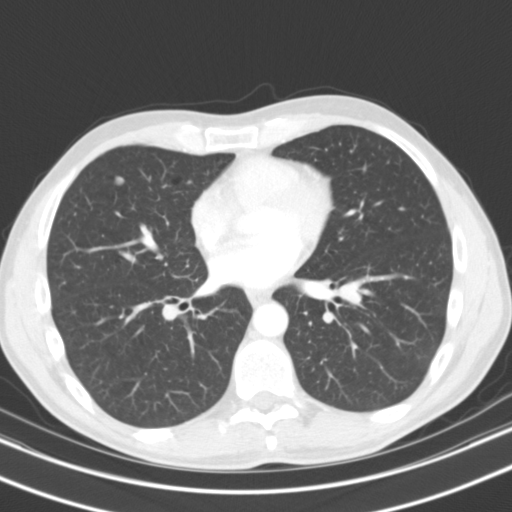
Axial chest CT slice 54 of 119 (counted from the lowest slice); tube voltage 130 kVp, convolution kernel B31s; slices 3.00 mm thick, image width 333 mm.
Pulmonary nodule, outlined by all four readers. Box on this slice left=115, top=175, right=125, bottom=186, the union of the readers' outlines on this slice; longest diameter on this slice 7.1 mm on average over the four outlines (6.7–7.6 mm). Ratings, by the readers' most common answer with dissent counted, for the whole nodule: texture 4/5 by two of four readers; the rest gave 1/5 (non-solid) (one), 3/5 (part-solid) (one); margin 3/5 by two of four readers; the rest gave 2/5 (one), 4/5 (one); sphericity split among the readers: 4/5 (two), 5/5 (round) (two); calcification absent from all four readers; internal structure soft tissue from all four readers; subtlety split among the readers: 1/5 (one), 3/5 (one), 4/5 (one), 5/5 (one); malignancy likelihood 2/5 by three of four readers; the rest gave 3/5 (one). Scale key (1–5): texture non-solid→solid, margin indistinct→circumscribed, sphericity linear→round, subtlety extremely subtle→obvious, malignancy likelihood highly unlikely→highly suspicious of cancer. Box edges are in pixels from the top-left corner of the image.